Axial slice 94 of 141 of a chest CT (slice 1 is the lowest), reconstructed with the STANDARD kernel at 120 kVp; 2.50 mm slice thickness and 360 mm image width.
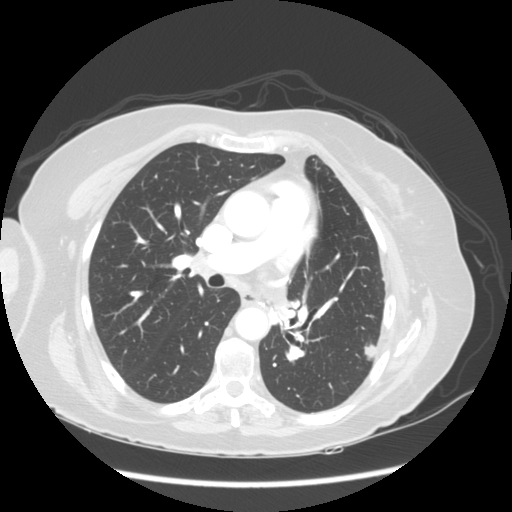
Pulmonary nodule, outlined by all four readers. Box on this slice left=363, top=342, right=378, bottom=362, the union of the readers' outlines on this slice; longest diameter on this slice 11.1–14.3 mm across the four outlines. The readers' ratings, as ranges where they differ, for the whole nodule: texture 5/5 (solid) from all four readers; margin from 3/5 to 4/5 across the four readers; sphericity from 2/5 to 4/5 across the four readers; calcification absent from all four readers; internal structure soft tissue from all four readers; subtlety rated between 4 and 5 out of 5 by the four readers; malignancy likelihood rated between 3 and 5 out of 5 by the four readers. Scale key (1–5): texture non-solid→solid, margin indistinct→circumscribed, sphericity linear→round, subtlety extremely subtle→obvious, malignancy likelihood highly unlikely→highly suspicious of cancer. Box edges are in pixels from the top-left corner of the image.